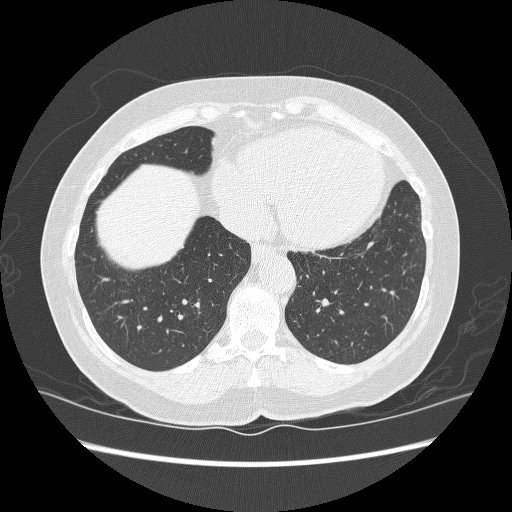
This is axial slice 78 of 240 (slice 1 is the lowest) of a chest CT; the image is 360 mm wide and the slice is 1.25 mm thick. Pulmonary nodule outlined by one of the four readers; box left=367, top=242, right=374, bottom=250 (that reader's outline on this slice); longest diameter on this slice 7.5 mm. That reader's ratings, for the whole nodule: texture 5/5 (solid); margin 4/5; sphericity 2/5; calcification absent; internal structure soft tissue; subtlety 1/5; malignancy likelihood 3/5. Scale key (1–5): texture non-solid→solid, margin indistinct→circumscribed, sphericity linear→round, subtlety extremely subtle→obvious, malignancy likelihood highly unlikely→highly suspicious of cancer. Box edges are in pixels from the top-left corner of the image.
Tube voltage 120 kVp; convolution kernel BONE.